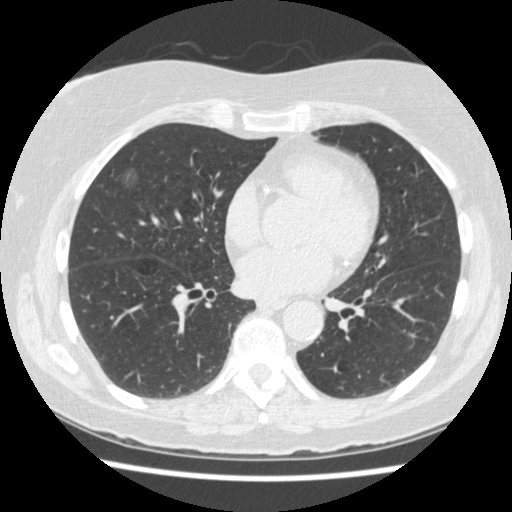
Axial chest CT slice 212 of 474 (counted from the lowest slice); 1.25 mm thick, image width 320 mm. Pulmonary nodule, outlined by all four readers, two of them on this slice. Box on this slice left=119, top=169, right=138, bottom=187, the union of the readers' outlines on this slice; longest diameter on this slice 11.4 mm on average over the two outlines (10.3–12.5 mm). Ratings, by the readers' most common answer with dissent counted, for the whole nodule: most readers (three of four) put texture at 3/5 (part-solid), others 2/5 (one); most readers (three of four) put margin at 3/5, others 1/5 (indistinct) (one); sphericity split among the readers: 2/5 (one), 3/5 (ovoid) (one), 4/5 (one), 5/5 (round) (one); calcification absent, all four readers agreeing; internal structure soft tissue from all four readers; subtlety 5/5 by two of four readers; the rest gave 3/5 (one), 4/5 (one); most readers (three of four) put malignancy likelihood at 5/5, others 3/5 (one). Scale key (1–5): texture non-solid→solid, margin indistinct→circumscribed, sphericity linear→round, subtlety extremely subtle→obvious, malignancy likelihood highly unlikely→highly suspicious of cancer. Box edges are in pixels from the top-left corner of the image.
Acquired at 120 kVp and reconstructed with the STANDARD kernel.